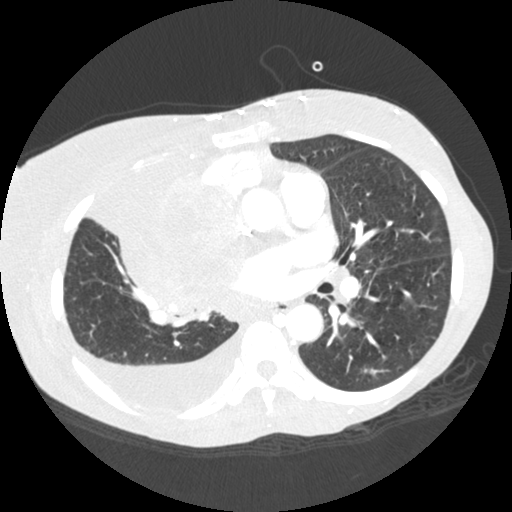
Chest CT, axial plane, 120 kVp, kernel STANDARD. Slice 123/238 from the bottom of the scan; thickness 1.25 mm; image width 320 mm.
Pulmonary nodule at left=369, top=368, right=375, bottom=375 (box = the union of the readers' outlines on this slice), outlined by all four readers, two of them on this slice; median longest diameter on this slice 4.3 mm (readers' outlines 4.0–4.6 mm). Ratings, median across the readers with their spread, for the whole nodule: texture 5/5 (solid) from all four readers; margin 4/5 from all four readers; median sphericity 4.5/5 (readers ranged 4/5 to 5/5 (round)); calcification absent, all four readers agreeing; internal structure soft tissue from all four readers; median subtlety 4.5/5 (readers ranged 4–5); median malignancy likelihood 4/5 (readers ranged 3–5). Scale key (1–5): texture non-solid→solid, margin indistinct→circumscribed, sphericity linear→round, subtlety extremely subtle→obvious, malignancy likelihood highly unlikely→highly suspicious of cancer. Box edges are in pixels from the top-left corner of the image.